Chest CT, axial plane, 120 kVp, kernel STANDARD. Slice 135/233 from the bottom of the scan; thickness 1.25 mm; image width 340 mm.
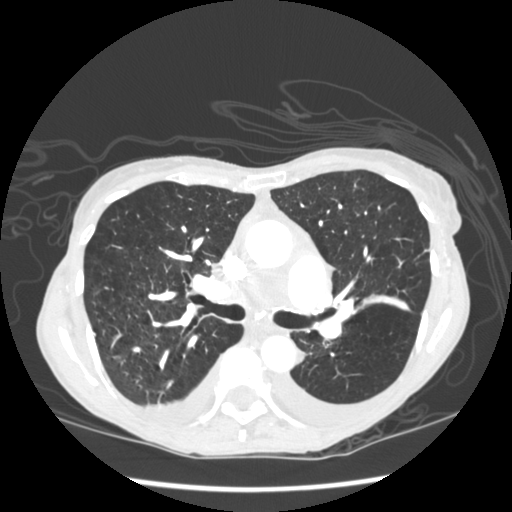
The readers outlined no nodule of 3 mm or more on this slice.